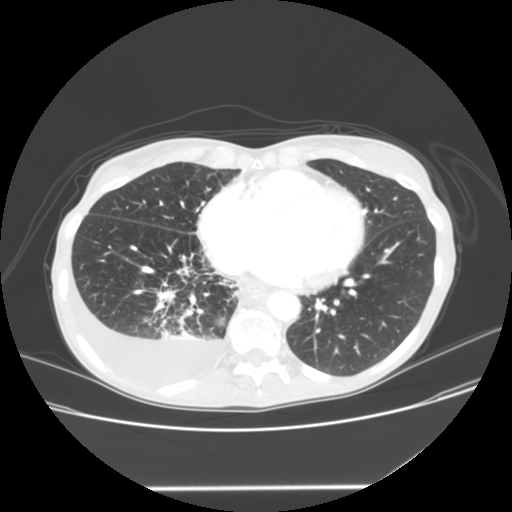
Axial chest CT slice 50 of 133 (counted from the lowest slice); tube voltage 120 kVp, convolution kernel STANDARD; slices 2.50 mm thick, image width 360 mm.
Pulmonary nodule, outlined by two of the four readers, one of them on this slice. Box on this slice left=215, top=317, right=225, bottom=327, the one reader's outline on this slice; longest diameter on this slice 8.2 mm. Ratings, median across the readers with their spread, for the whole nodule: median texture 4.5/5 (readers ranged 4/5 to 5/5 (solid)); margin 5/5 (circumscribed) from both readers; median sphericity 4.5/5 (readers ranged 4/5 to 5/5 (round)); calcification absent, both readers agreeing; internal structure soft tissue, both readers agreeing; subtlety 5/5, both readers agreeing; malignancy likelihood 2.5/5 at the median of two readers, spread 2–3. Scale key (1–5): texture non-solid→solid, margin indistinct→circumscribed, sphericity linear→round, subtlety extremely subtle→obvious, malignancy likelihood highly unlikely→highly suspicious of cancer. Box edges are in pixels from the top-left corner of the image.